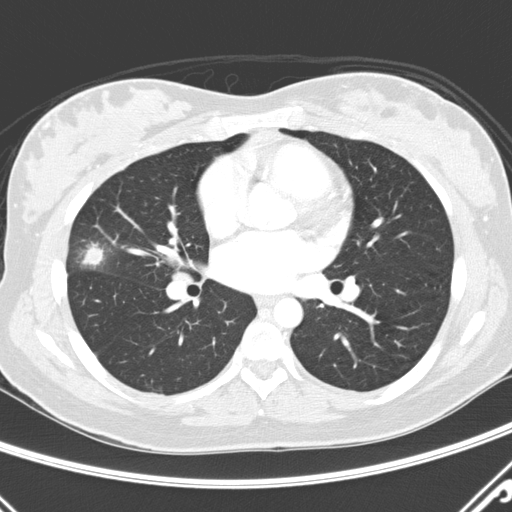
Axial chest CT slice 147 of 290 (counted from the lowest slice); tube voltage 120 kVp, convolution kernel D; slices 2.00 mm thick, image width 332 mm.
Pulmonary nodule, outlined by all four readers. Box on this slice left=79, top=241, right=104, bottom=267, the union of the readers' outlines on this slice; longest diameter on this slice 17.1 mm on average over the four outlines (14.8–18.9 mm). Ratings, by the readers' most common answer with dissent counted, for the whole nodule: texture split among the readers: 3/5 (part-solid) (two), 5/5 (solid) (two); margin 1/5 (indistinct) by two of four readers; the rest gave 2/5 (one), 3/5 (one); sphericity 3/5 (ovoid) by two of four readers; the rest gave 2/5 (one), 4/5 (one); calcification absent from all four readers; internal structure soft tissue from all four readers; subtlety 5/5, all four readers agreeing; malignancy likelihood split among the readers: 3/5 (two), 5/5 (two). Scale key (1–5): texture non-solid→solid, margin indistinct→circumscribed, sphericity linear→round, subtlety extremely subtle→obvious, malignancy likelihood highly unlikely→highly suspicious of cancer. Box edges are in pixels from the top-left corner of the image.